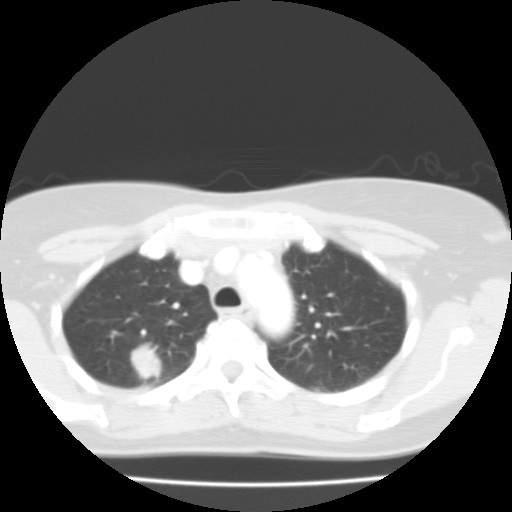
This is axial slice 74 of 99 (slice 1 is the lowest) of a chest CT; the image is 300 mm wide and the slice is 3.00 mm thick. Pulmonary nodule outlined by all four readers; box left=129, top=341, right=163, bottom=384 (the union of the readers' outlines on this slice); longest diameter on this slice 21.2–25.2 mm across the four outlines. The readers' ratings, as ranges where they differ, for the whole nodule: texture 5/5 (solid) from all four readers; margin from 4/5 to 5/5 (circumscribed) across the four readers; sphericity from 4/5 to 5/5 (round) across the four readers; calcification absent, all four readers agreeing; internal structure soft tissue from all four readers; subtlety rated between 3 and 5 out of 5 by the four readers; malignancy likelihood rated between 2 and 5 out of 5 by the four readers. Scale key (1–5): texture non-solid→solid, margin indistinct→circumscribed, sphericity linear→round, subtlety extremely subtle→obvious, malignancy likelihood highly unlikely→highly suspicious of cancer. Box edges are in pixels from the top-left corner of the image.
Acquired at 135 kVp and reconstructed with the FC01 kernel.